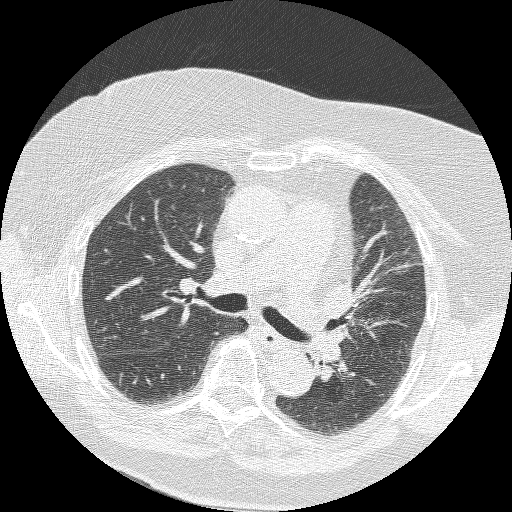
One axial slice (160 of 235, counting up from the lowest) of a chest CT acquired at 120 kVp with the BONE kernel; the image is 320 mm wide and the slice is 1.25 mm thick.
The readers outlined no nodule of 3 mm or more on this slice.